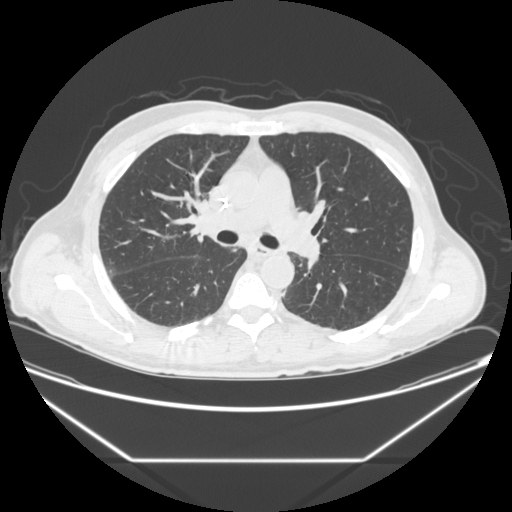
Axial chest CT slice 137 of 251 (counted from the lowest slice); 1.25 mm thick, image width 414 mm. Pulmonary nodule at left=282, top=291, right=286, bottom=297 (box = the union of the readers' outlines on this slice), outlined by three of the four readers, two of them on this slice; longest diameter on this slice 5.1–5.4 mm across the two outlines. The readers' ratings, as ranges where they differ, for the whole nodule: texture 5/5 (solid), all three readers agreeing; margin from 4/5 to 5/5 (circumscribed) across the three readers; sphericity from 3/5 (ovoid) to 5/5 (round) across the three readers; calcification absent, all three readers agreeing; internal structure soft tissue from all three readers; subtlety rated between 1 and 5 out of 5 by the three readers; malignancy likelihood rated between 2 and 3 out of 5 by the three readers. Scale key (1–5): texture non-solid→solid, margin indistinct→circumscribed, sphericity linear→round, subtlety extremely subtle→obvious, malignancy likelihood highly unlikely→highly suspicious of cancer. Box edges are in pixels from the top-left corner of the image.
Scan settings: 120 kVp, STANDARD reconstruction kernel.